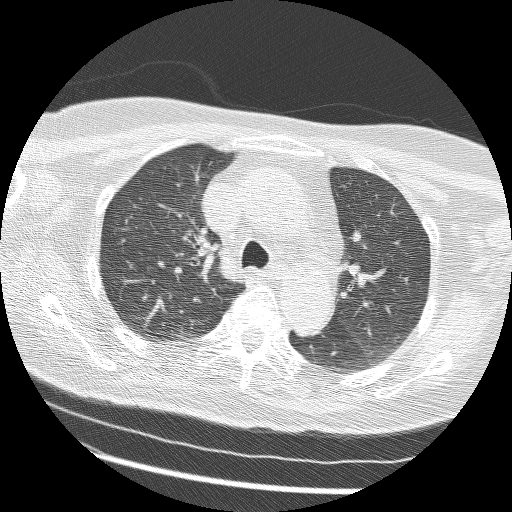
Axial chest CT slice 108 of 161 (counted from the lowest slice); tube voltage 120 kVp, convolution kernel BONE; slices 1.25 mm thick, image width 281 mm.
None of the four readers outlined a nodule of 3 mm or more on this slice.